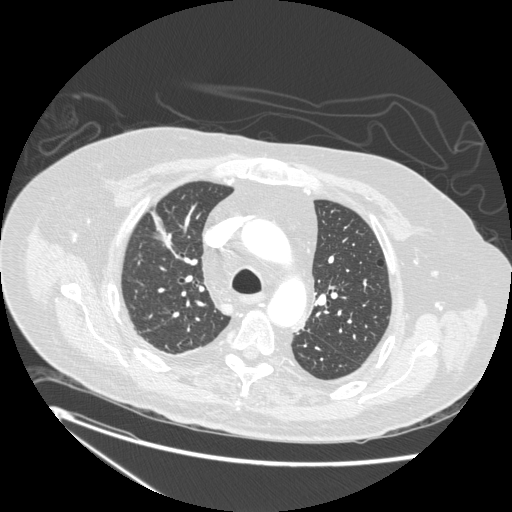
Axial slice 169 of 238 of a chest CT (slice 1 is the lowest), reconstructed with the STANDARD kernel at 120 kVp; 1.25 mm slice thickness and 400 mm image width.
Pulmonary nodule, outlined by two of the four readers, one of them on this slice. Box on this slice left=163, top=235, right=171, bottom=245, the one reader's outline on this slice; longest diameter on this slice 10.0 mm. The readers' prevailing ratings and who disagreed, for the whole nodule: texture 5/5 (solid) from both readers; margin split among the readers: 2/5 (one), 4/5 (one); sphericity split among the readers: 2/5 (one), 4/5 (one); calcification absent, both readers agreeing; internal structure soft tissue, both readers agreeing; subtlety split among the readers: 4/5 (one), 5/5 (one); malignancy likelihood 3/5 from both readers. Scale key (1–5): texture non-solid→solid, margin indistinct→circumscribed, sphericity linear→round, subtlety extremely subtle→obvious, malignancy likelihood highly unlikely→highly suspicious of cancer. Box edges are in pixels from the top-left corner of the image.